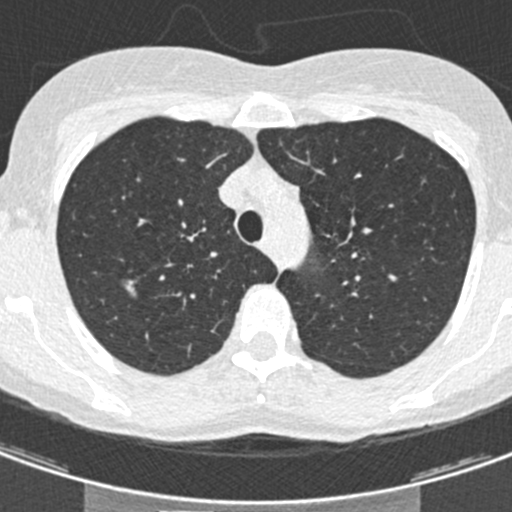
Axial chest CT slice 333 of 429 (counted from the lowest slice); 0.75 mm thick, image width 275 mm. Pulmonary nodule at left=121, top=279, right=138, bottom=299 (box = the union of the readers' outlines on this slice), outlined by all four readers; median longest diameter on this slice 11.9 mm (readers' outlines 10.7–13.0 mm). Median ratings and the readers' spread, for the whole nodule: median texture 3.5/5 (readers ranged 3/5 (part-solid) to 4/5); margin 3/5 at the median of four readers, spread 1/5 (indistinct) to 4/5; sphericity 2.5/5 at the median of four readers, spread 2/5 to 5/5 (round); calcification absent, all four readers agreeing; internal structure soft tissue from all four readers; median subtlety 4.5/5 (readers ranged 3–5); malignancy likelihood 3.5/5 at the median of four readers, spread 3–4. Scale key (1–5): texture non-solid→solid, margin indistinct→circumscribed, sphericity linear→round, subtlety extremely subtle→obvious, malignancy likelihood highly unlikely→highly suspicious of cancer. Box edges are in pixels from the top-left corner of the image.
Acquired at 120 kVp and reconstructed with the B30f kernel.